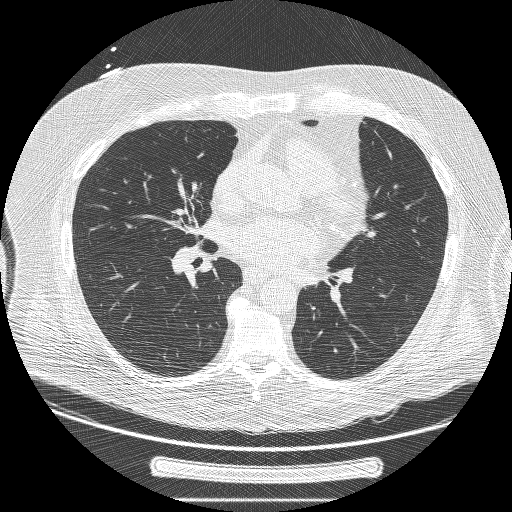
Axial chest CT slice 110 of 239 (counted from the lowest slice); tube voltage 120 kVp, convolution kernel BONE; slices 1.25 mm thick, image width 407 mm.
The readers outlined no nodule of 3 mm or more on this slice.